Axial slice 181 of 506 of a chest CT (slice 1 is the lowest), reconstructed with the B30f kernel at 120 kVp; 0.75 mm slice thickness and 358 mm image width.
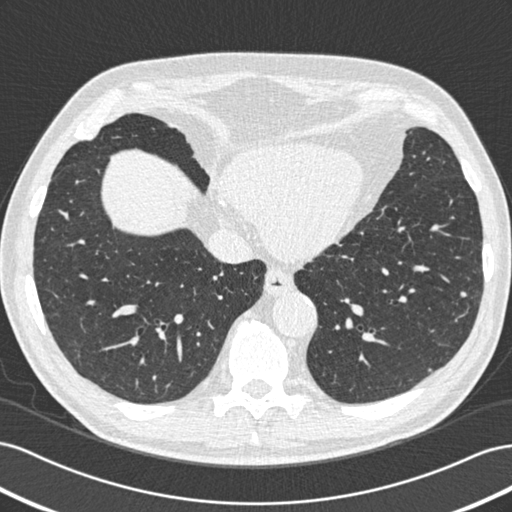
Pulmonary nodule outlined by all four readers; box left=460, top=291, right=467, bottom=298 (the union of the readers' outlines on this slice); the four outlines give a longest diameter on this slice between 4.5 and 5.5 mm. Ratings across the readers, for the whole nodule: texture 5/5 (solid), all four readers agreeing; margin from 3/5 to 5/5 (circumscribed) across the four readers; sphericity from 3/5 (ovoid) to 5/5 (round) across the four readers; calcification absent, all four readers agreeing; internal structure soft tissue, all four readers agreeing; subtlety 2–3/5 (the readers disagree); malignancy likelihood rated between 1 and 3 out of 5 by the four readers. Scale key (1–5): texture non-solid→solid, margin indistinct→circumscribed, sphericity linear→round, subtlety extremely subtle→obvious, malignancy likelihood highly unlikely→highly suspicious of cancer. Box edges are in pixels from the top-left corner of the image.